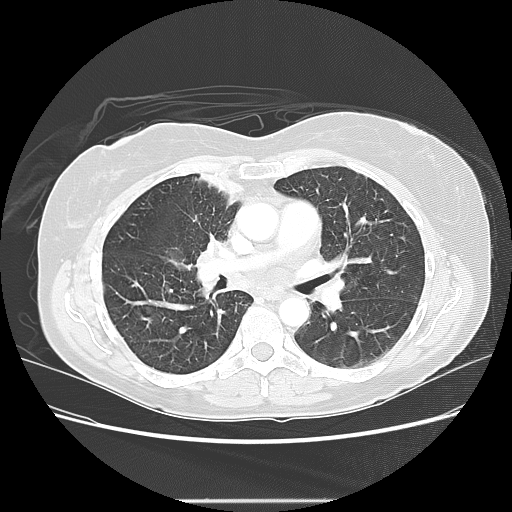
Axial chest CT slice 83 of 130 (counted from the lowest slice); 2.50 mm thick, image width 360 mm. No nodule of 3 mm or larger was outlined by any of the four readers on this slice.
Scan settings: 120 kVp, LUNG reconstruction kernel.